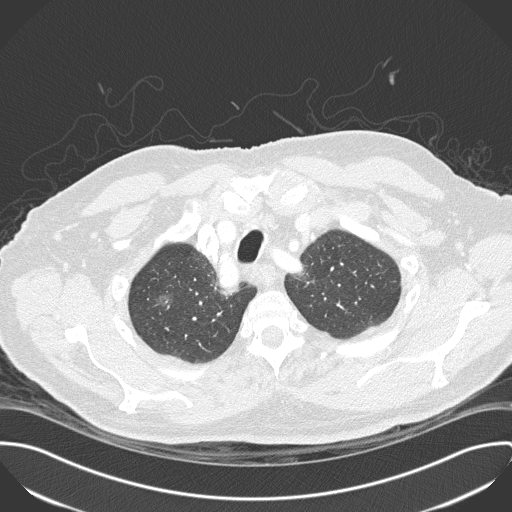
One axial slice (272 of 330, counting up from the lowest) of a chest CT acquired at 120 kVp with the B45f kernel; the image is 390 mm wide and the slice is 1.00 mm thick.
Pulmonary nodule at left=152, top=293, right=175, bottom=311 (box = the union of the readers' outlines on this slice), outlined by all four readers; median longest diameter on this slice 16.4 mm (readers' outlines 14.5–19.7 mm). Ratings, median across the readers with their spread, for the whole nodule: texture 1/5 (non-solid) at the median of four readers, spread 1/5 (non-solid) to 2/5; margin 2/5 at the median of four readers, spread 1/5 (indistinct) to 4/5; median sphericity 4/5 (readers ranged 3/5 (ovoid) to 5/5 (round)); calcification absent from all four readers; internal structure soft tissue, all four readers agreeing; subtlety 3/5 at the median of four readers, spread 1–4; median malignancy likelihood 3.5/5 (readers ranged 2–4). Scale key (1–5): texture non-solid→solid, margin indistinct→circumscribed, sphericity linear→round, subtlety extremely subtle→obvious, malignancy likelihood highly unlikely→highly suspicious of cancer. Box edges are in pixels from the top-left corner of the image.